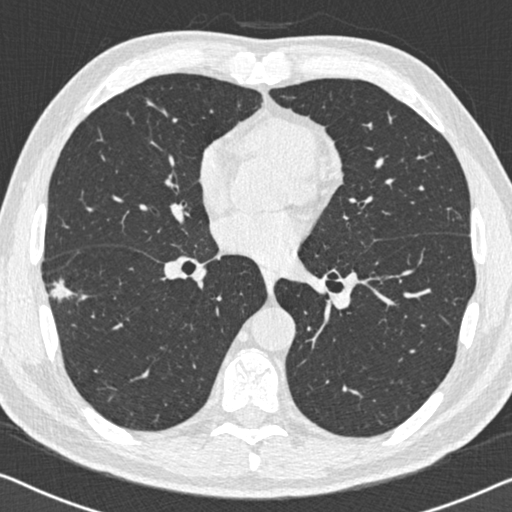
This is axial slice 302 of 558 (slice 1 is the lowest) of a chest CT; the image is 332 mm wide and the slice is 0.75 mm thick. Two pulmonary nodules are outlined on this slice; from the image's left to its right: (1) Pulmonary nodule outlined by all four readers; box left=48, top=278, right=78, bottom=303 (the union of the readers' outlines on this slice); longest diameter on this slice 15.8–20.7 mm across the four outlines. The readers' ratings, as ranges where they differ, for the whole nodule: texture from 3/5 (part-solid) to 5/5 (solid) across the four readers; margin from 1/5 (indistinct) to 4/5 across the four readers; sphericity from 2/5 to 4/5 across the four readers; calcification absent, all four readers agreeing; internal structure soft tissue from all four readers; subtlety rated between 4 and 5 out of 5 by the four readers; malignancy likelihood rated between 4 and 5 out of 5 by the four readers. (2) Pulmonary nodule, outlined by all four readers. Box on this slice left=147, top=100, right=155, bottom=107, the union of the readers' outlines on this slice; longest diameter on this slice 5.6 mm on average over the four outlines (5.1–6.5 mm). Ratings, by the readers' most common answer with dissent counted, for the whole nodule: most readers (three of four) put texture at 5/5 (solid), others 4/5 (one); margin 4/5 by three of four readers; the rest gave 5/5 (circumscribed) (one); most readers (three of four) put sphericity at 3/5 (ovoid), others 4/5 (one); calcification absent, all four readers agreeing; internal structure soft tissue from all four readers; subtlety 4/5 by three of four readers; the rest gave 5/5 (one); most readers (three of four) put malignancy likelihood at 3/5, others 4/5 (one). Scale key (1–5): texture non-solid→solid, margin indistinct→circumscribed, sphericity linear→round, subtlety extremely subtle→obvious, malignancy likelihood highly unlikely→highly suspicious of cancer. Box edges are in pixels from the top-left corner of the image.
Scan settings: 120 kVp, B30f reconstruction kernel.